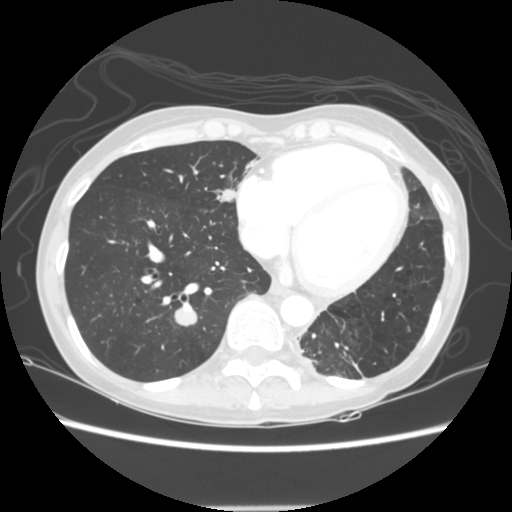
This is axial slice 59 of 144 (slice 1 is the lowest) of a chest CT; the image is 340 mm wide and the slice is 2.50 mm thick. Two pulmonary nodules on this slice, listed from the image's left to its right. (1) Pulmonary nodule outlined by all four readers; box left=172, top=302, right=199, bottom=327 (the union of the readers' outlines on this slice); longest diameter on this slice 17.0 mm on average over the four outlines (15.2–18.9 mm). Ratings, by the readers' most common answer with dissent counted, for the whole nodule: texture 5/5 (solid) from all four readers; margin 5/5 (circumscribed) by two of four readers; the rest gave 3/5 (one), 4/5 (one); sphericity 5/5 (round) by three of four readers; the rest gave 3/5 (ovoid) (one); calcification absent, all four readers agreeing; internal structure soft tissue from all four readers; subtlety 5/5 from all four readers; malignancy likelihood 3/5 by two of four readers; the rest gave 4/5 (one), 5/5 (one). (2) Pulmonary nodule at left=216, top=185, right=238, bottom=202 (box = the union of the readers' outlines on this slice), outlined by two of the four readers; longest diameter on this slice 14.7 mm on average over the two outlines (12.4–17.1 mm). The readers' prevailing ratings and who disagreed, for the whole nodule: texture 5/5 (solid) from both readers; margin 4/5, both readers agreeing; sphericity split among the readers: 3/5 (ovoid) (one), 4/5 (one); calcification absent from both readers; internal structure soft tissue, both readers agreeing; subtlety split among the readers: 4/5 (one), 5/5 (one); malignancy likelihood 4/5 from both readers. Scale key (1–5): texture non-solid→solid, margin indistinct→circumscribed, sphericity linear→round, subtlety extremely subtle→obvious, malignancy likelihood highly unlikely→highly suspicious of cancer. Box edges are in pixels from the top-left corner of the image.
Scan settings: 120 kVp, STANDARD reconstruction kernel.